Axial slice 165 of 445 of a chest CT (slice 1 is the lowest), reconstructed with the C kernel at 120 kVp; 1.50 mm slice thickness and 346 mm image width.
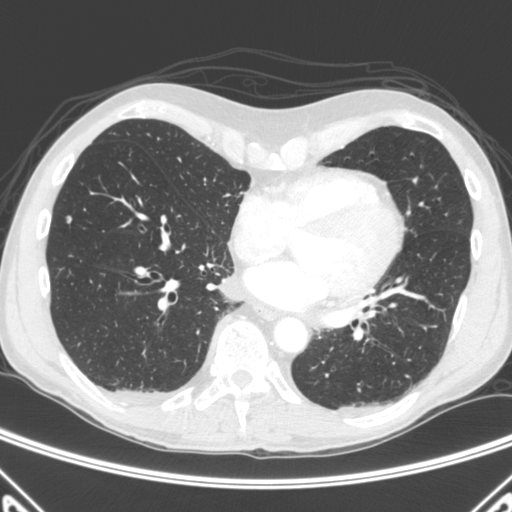
Pulmonary nodule outlined by all four readers; box left=64, top=214, right=73, bottom=224 (the union of the readers' outlines on this slice); longest diameter on this slice 4.5–7.7 mm across the four outlines. Ratings across the readers, for the whole nodule: texture from 1/5 (non-solid) to 5/5 (solid) across the four readers; margin from 4/5 to 5/5 (circumscribed) across the four readers; sphericity 4/5 from all four readers; calcification absent from all four readers; internal structure soft tissue from all four readers; subtlety 5/5, all four readers agreeing; malignancy likelihood 3–4/5 (the readers disagree). Scale key (1–5): texture non-solid→solid, margin indistinct→circumscribed, sphericity linear→round, subtlety extremely subtle→obvious, malignancy likelihood highly unlikely→highly suspicious of cancer. Box edges are in pixels from the top-left corner of the image.